Axial slice 229 of 423 of a chest CT (slice 1 is the lowest), reconstructed with the B30f kernel at 120 kVp; 0.75 mm slice thickness and 266 mm image width.
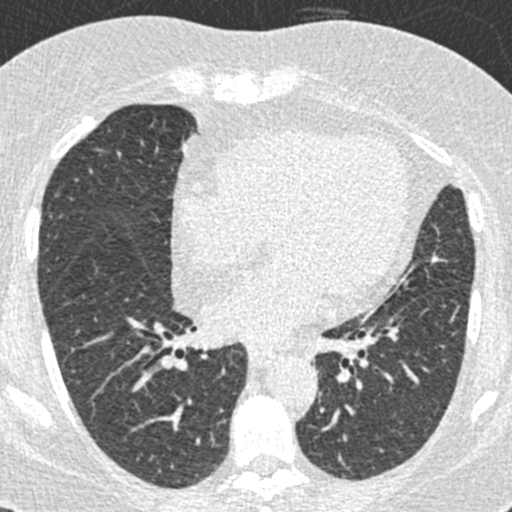
Pulmonary nodule outlined by one of the four readers; box left=340, top=471, right=346, bottom=478 (that reader's outline on this slice); longest diameter on this slice 4.4 mm. That reader's ratings, for the whole nodule: texture 3/5 (part-solid); margin 3/5; sphericity 3/5 (ovoid); calcification absent; internal structure soft tissue; subtlety 5/5; malignancy likelihood 3/5. Scale key (1–5): texture non-solid→solid, margin indistinct→circumscribed, sphericity linear→round, subtlety extremely subtle→obvious, malignancy likelihood highly unlikely→highly suspicious of cancer. Box edges are in pixels from the top-left corner of the image.